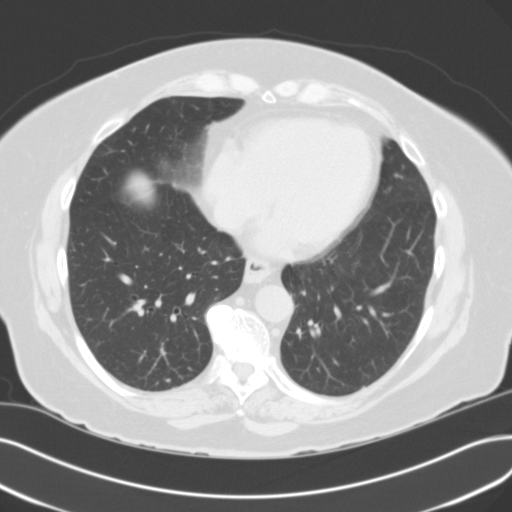
One axial slice (49 of 112, counting up from the lowest) of a chest CT acquired at 120 kVp with the B31f kernel; the image is 364 mm wide and the slice is 3.00 mm thick.
Pulmonary nodule at left=166, top=378, right=171, bottom=382 (box = that reader's outline on this slice), outlined by one of the four readers; longest diameter on this slice 3.8 mm. Ratings by that reader, for the whole nodule: texture 5/5 (solid); margin 5/5 (circumscribed); sphericity 5/5 (round); calcification absent; internal structure soft tissue; subtlety 5/5; malignancy likelihood 3/5. Scale key (1–5): texture non-solid→solid, margin indistinct→circumscribed, sphericity linear→round, subtlety extremely subtle→obvious, malignancy likelihood highly unlikely→highly suspicious of cancer. Box edges are in pixels from the top-left corner of the image.